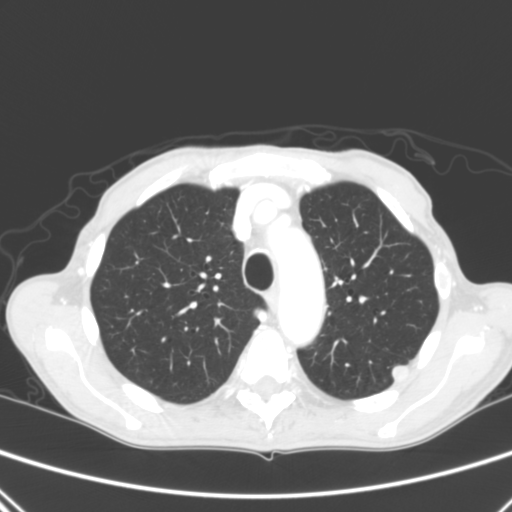
One axial slice (216 of 290, counting up from the lowest) of a chest CT acquired at 120 kVp with the B kernel; the image is 327 mm wide and the slice is 2.00 mm thick.
Pulmonary nodule, outlined by all four readers. Box on this slice left=389, top=365, right=409, bottom=382, the union of the readers' outlines on this slice; median longest diameter on this slice 12.1 mm (readers' outlines 10.9–13.8 mm). Ratings, median across the readers with their spread, for the whole nodule: texture 5/5 (solid) at the median of four readers, spread 4/5 to 5/5 (solid); median margin 4.5/5 (readers ranged 4/5 to 5/5 (circumscribed)); median sphericity 5/5 (round) (readers ranged 3/5 (ovoid) to 5/5 (round)); calcification: absent (three), laminated calcification (one); internal structure soft tissue from all four readers; median subtlety 5/5 (readers ranged 4–5); median malignancy likelihood 3.5/5 (readers ranged 2–5). Scale key (1–5): texture non-solid→solid, margin indistinct→circumscribed, sphericity linear→round, subtlety extremely subtle→obvious, malignancy likelihood highly unlikely→highly suspicious of cancer. Box edges are in pixels from the top-left corner of the image.